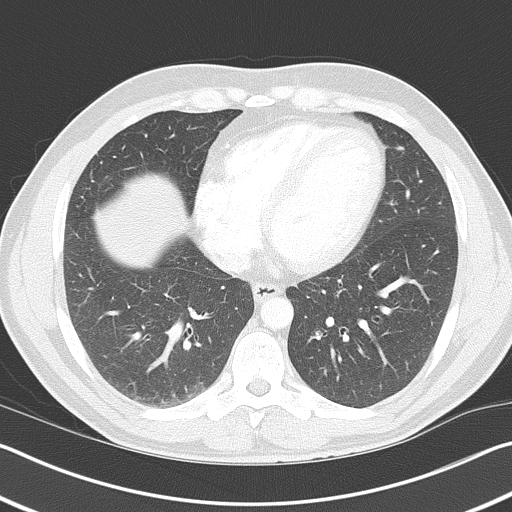
One axial slice (188 of 368, counting up from the lowest) of a chest CT acquired at 120 kVp with the B70f kernel; the image is 338 mm wide and the slice is 2.00 mm thick.
Pulmonary nodule outlined by one of the four readers; box left=395, top=145, right=406, bottom=151 (that reader's outline on this slice); longest diameter on this slice 7.5 mm. Ratings by that reader, for the whole nodule: texture 1/5 (non-solid); margin 2/5; sphericity 5/5 (round); calcification absent; internal structure soft tissue; subtlety 1/5; malignancy likelihood 2/5. Scale key (1–5): texture non-solid→solid, margin indistinct→circumscribed, sphericity linear→round, subtlety extremely subtle→obvious, malignancy likelihood highly unlikely→highly suspicious of cancer. Box edges are in pixels from the top-left corner of the image.